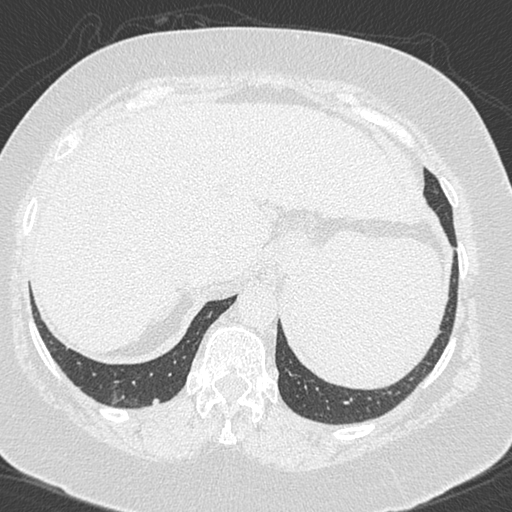
One axial slice (70 of 300, counting up from the lowest) of a chest CT acquired at 120 kVp with the B45f kernel; the image is 310 mm wide and the slice is 1.00 mm thick.
Pulmonary nodule at left=152, top=398, right=159, bottom=405 (box = the union of the readers' outlines on this slice), outlined by two of the four readers; median longest diameter on this slice 5.0 mm (readers' outlines 4.9–5.2 mm). Median ratings and the readers' spread, for the whole nodule: texture 5/5 (solid), both readers agreeing; margin 4/5, both readers agreeing; sphericity 4/5, both readers agreeing; calcification absent, both readers agreeing; internal structure soft tissue, both readers agreeing; subtlety 1.5/5 at the median of two readers, spread 1–2; malignancy likelihood 3/5, both readers agreeing. Scale key (1–5): texture non-solid→solid, margin indistinct→circumscribed, sphericity linear→round, subtlety extremely subtle→obvious, malignancy likelihood highly unlikely→highly suspicious of cancer. Box edges are in pixels from the top-left corner of the image.